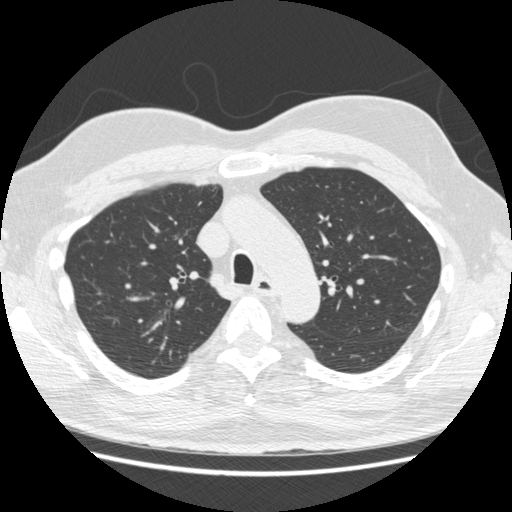
Axial slice 372 of 557 of a chest CT (slice 1 is the lowest), reconstructed with the STANDARD kernel at 120 kVp; 1.25 mm slice thickness and 360 mm image width.
This slice carries no reader outline of a nodule 3 mm or larger.